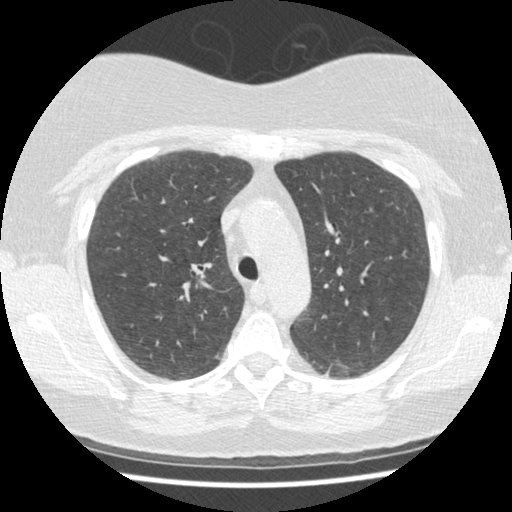
Chest CT, axial plane, 120 kVp, kernel STANDARD. Slice 287/401 from the bottom of the scan; thickness 1.25 mm; image width 320 mm.
Pulmonary nodule outlined by all four readers, three of them on this slice; box left=370, top=207, right=373, bottom=212 (the union of the readers' outlines on this slice); longest diameter on this slice 2.3–3.6 mm across the three outlines. Ratings across the readers, for the whole nodule: texture 5/5 (solid), all four readers agreeing; margin from 3/5 to 5/5 (circumscribed) across the four readers; sphericity from 2/5 to 4/5 across the four readers; calcification absent from all four readers; internal structure soft tissue, all four readers agreeing; subtlety from 2/5 to 4/5 across the four readers; malignancy likelihood rated between 2 and 3 out of 5 by the four readers. Scale key (1–5): texture non-solid→solid, margin indistinct→circumscribed, sphericity linear→round, subtlety extremely subtle→obvious, malignancy likelihood highly unlikely→highly suspicious of cancer. Box edges are in pixels from the top-left corner of the image.